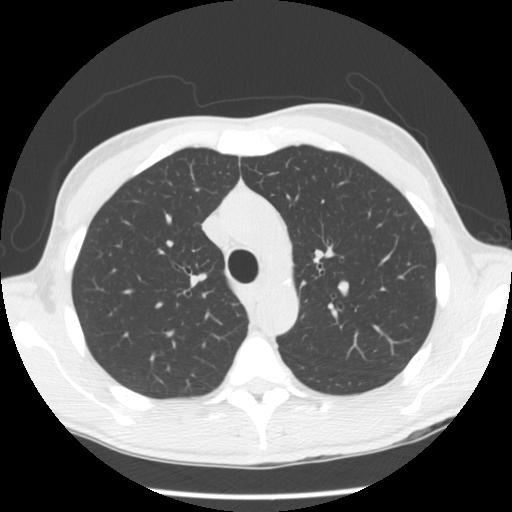
One axial slice (109 of 163, counting up from the lowest) of a chest CT acquired at 120 kVp with the STANDARD kernel; the image is 340 mm wide and the slice is 2.50 mm thick.
This slice carries no reader outline of a nodule 3 mm or larger.